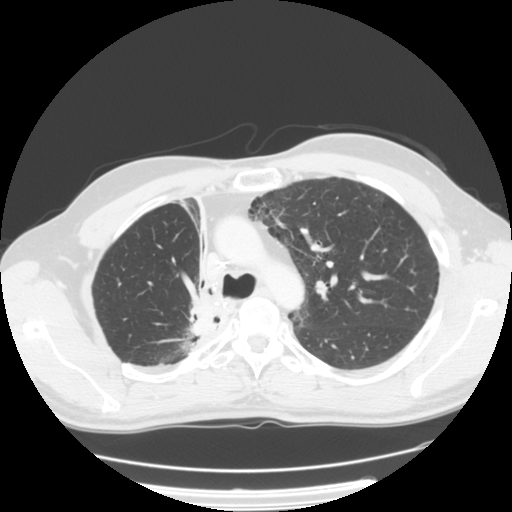
This is axial slice 100 of 133 (slice 1 is the lowest) of a chest CT; the image is 360 mm wide and the slice is 2.50 mm thick. Pulmonary nodule outlined by all four readers, three of them on this slice; box left=116, top=277, right=121, bottom=286 (the union of the readers' outlines on this slice); median longest diameter on this slice 3.1 mm (readers' outlines 2.2–3.1 mm). Ratings, median across the readers with their spread, for the whole nodule: texture 5/5 (solid) from all four readers; median margin 4.5/5 (readers ranged 3/5 to 5/5 (circumscribed)); median sphericity 4/5 (readers ranged 3/5 (ovoid) to 5/5 (round)); calcification absent, all four readers agreeing; internal structure soft tissue from all four readers; median subtlety 3.5/5 (readers ranged 3–5); median malignancy likelihood 2.5/5 (readers ranged 2–4). Scale key (1–5): texture non-solid→solid, margin indistinct→circumscribed, sphericity linear→round, subtlety extremely subtle→obvious, malignancy likelihood highly unlikely→highly suspicious of cancer. Box edges are in pixels from the top-left corner of the image.
Scan settings: 120 kVp, STANDARD reconstruction kernel.